One axial slice (341 of 513, counting up from the lowest) of a chest CT acquired at 120 kVp with the STANDARD kernel; the image is 360 mm wide and the slice is 1.25 mm thick.
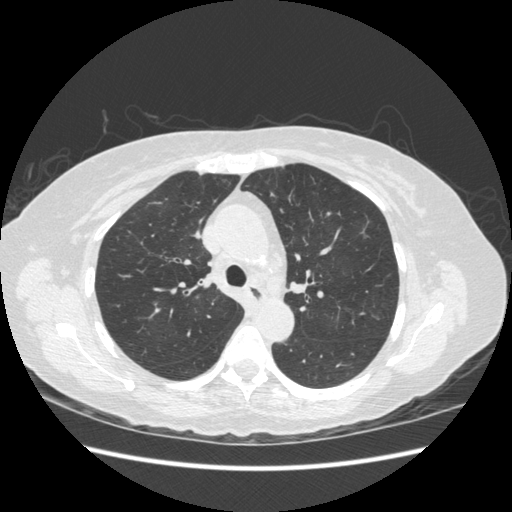
The readers outlined no nodule of 3 mm or more on this slice.